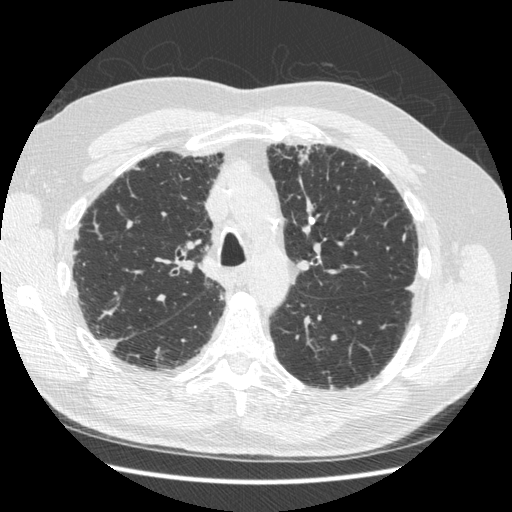
Chest CT, axial plane, 120 kVp, kernel STANDARD. Slice 349/497 from the bottom of the scan; thickness 1.25 mm; image width 360 mm.
Pulmonary nodule at left=298, top=151, right=309, bottom=165 (box = the union of the readers' outlines on this slice), outlined by all four readers, three of them on this slice; longest diameter on this slice 8.9 mm on average over the three outlines (7.3–10.5 mm). Ratings, by the readers' most common answer with dissent counted, for the whole nodule: texture 5/5 (solid), all four readers agreeing; margin 5/5 (circumscribed) by three of four readers; the rest gave 3/5 (one); sphericity 5/5 (round) by two of four readers; the rest gave 2/5 (one), 4/5 (one); calcification solid calcification, all four readers agreeing; internal structure soft tissue from all four readers; subtlety 5/5, all four readers agreeing; malignancy likelihood 1/5, all four readers agreeing. Scale key (1–5): texture non-solid→solid, margin indistinct→circumscribed, sphericity linear→round, subtlety extremely subtle→obvious, malignancy likelihood highly unlikely→highly suspicious of cancer. Box edges are in pixels from the top-left corner of the image.